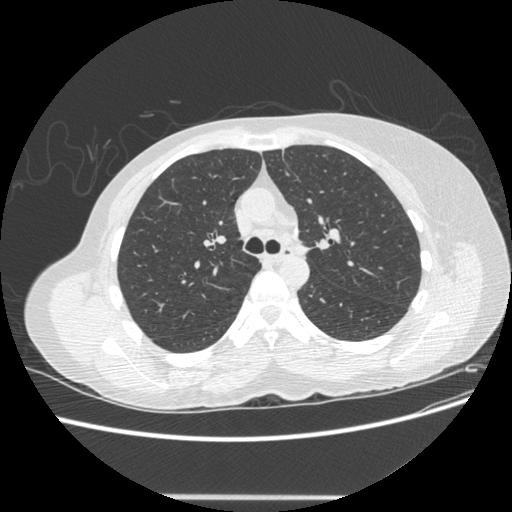
Axial chest CT slice 309 of 500 (counted from the lowest slice); tube voltage 120 kVp, convolution kernel STANDARD; slices 1.25 mm thick, image width 360 mm.
This slice carries no reader outline of a nodule 3 mm or larger.